Chest CT, axial plane, 120 kVp, kernel B. Slice 358/590 from the bottom of the scan; thickness 0.90 mm; image width 321 mm.
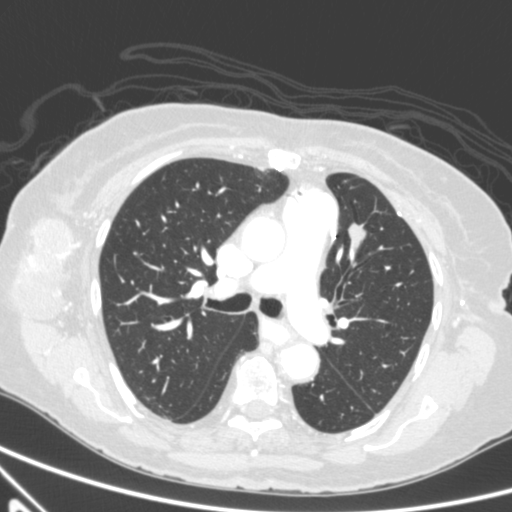
Pulmonary nodule at left=347, top=223, right=366, bottom=254 (box = the union of the readers' outlines on this slice), outlined by all four readers; longest diameter on this slice 16.4 mm on average over the four outlines (12.9–19.5 mm). Ratings, by the readers' most common answer with dissent counted, for the whole nodule: texture 5/5 (solid), all four readers agreeing; margin 4/5 by two of four readers; the rest gave 3/5 (one), 5/5 (circumscribed) (one); sphericity split among the readers: 3/5 (ovoid) (two), 4/5 (two); calcification absent from all four readers; internal structure soft tissue from all four readers; most readers (three of four) put subtlety at 5/5, others 4/5 (one); malignancy likelihood split among the readers: 3/5 (two), 5/5 (two). Scale key (1–5): texture non-solid→solid, margin indistinct→circumscribed, sphericity linear→round, subtlety extremely subtle→obvious, malignancy likelihood highly unlikely→highly suspicious of cancer. Box edges are in pixels from the top-left corner of the image.